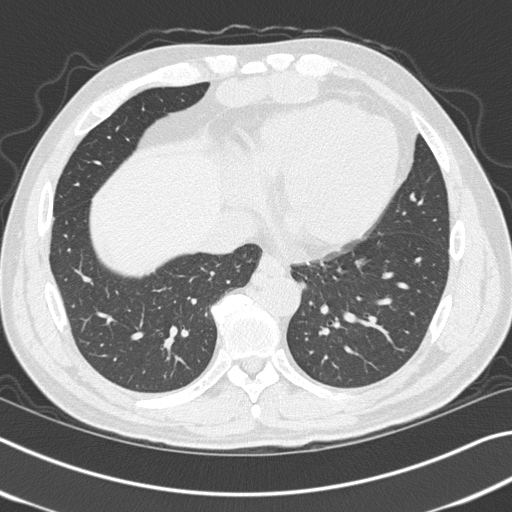
Axial slice 131 of 327 of a chest CT (slice 1 is the lowest), reconstructed with the B45f kernel at 120 kVp; 1.00 mm slice thickness and 340 mm image width.
Pulmonary nodule, outlined by three of the four readers. Box on this slice left=297, top=279, right=308, bottom=291, the union of the readers' outlines on this slice; longest diameter on this slice 4.2–8.7 mm across the three outlines. The readers' ratings, as ranges where they differ, for the whole nodule: texture 5/5 (solid), all three readers agreeing; margin from 4/5 to 5/5 (circumscribed) across the three readers; sphericity from 3/5 (ovoid) to 5/5 (round) across the three readers; calcification absent from all three readers; internal structure soft tissue, all three readers agreeing; subtlety 1–4/5 (the readers disagree); malignancy likelihood rated between 2 and 4 out of 5 by the three readers. Scale key (1–5): texture non-solid→solid, margin indistinct→circumscribed, sphericity linear→round, subtlety extremely subtle→obvious, malignancy likelihood highly unlikely→highly suspicious of cancer. Box edges are in pixels from the top-left corner of the image.